Axial slice 131 of 297 of a chest CT (slice 1 is the lowest), reconstructed with the STANDARD kernel at 120 kVp; 1.25 mm slice thickness and 403 mm image width.
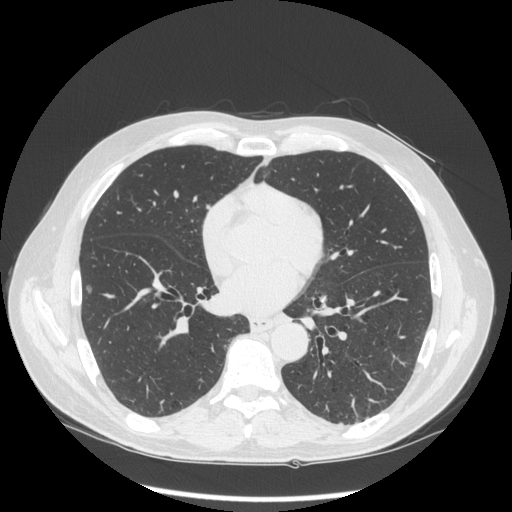
Pulmonary nodule, outlined by all four readers. Box on this slice left=85, top=284, right=92, bottom=294, the union of the readers' outlines on this slice; the four outlines give a longest diameter on this slice between 7.3 and 8.5 mm. Ratings across the readers, for the whole nodule: texture from 1/5 (non-solid) to 3/5 (part-solid) across the four readers; margin from 1/5 (indistinct) to 5/5 (circumscribed) across the four readers; sphericity from 3/5 (ovoid) to 5/5 (round) across the four readers; calcification absent, all four readers agreeing; internal structure soft tissue from all four readers; subtlety from 1/5 to 4/5 across the four readers; malignancy likelihood from 2/5 to 4/5 across the four readers. Scale key (1–5): texture non-solid→solid, margin indistinct→circumscribed, sphericity linear→round, subtlety extremely subtle→obvious, malignancy likelihood highly unlikely→highly suspicious of cancer. Box edges are in pixels from the top-left corner of the image.